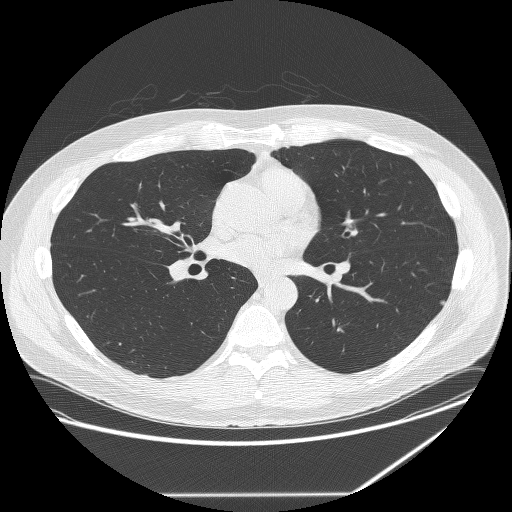
This is axial slice 147 of 291 (slice 1 is the lowest) of a chest CT; the image is 420 mm wide and the slice is 1.25 mm thick. Pulmonary nodule at left=441, top=301, right=446, bottom=305 (box = the union of the readers' outlines on this slice), outlined by two of the four readers; longest diameter on this slice 4.1–4.4 mm across the two outlines. The readers' ratings, as ranges where they differ, for the whole nodule: texture from 3/5 (part-solid) to 5/5 (solid) across the two readers; margin from 3/5 to 5/5 (circumscribed) across the two readers; sphericity from 3/5 (ovoid) to 4/5 across the two readers; calcification absent, both readers agreeing; internal structure soft tissue from both readers; subtlety 1–4/5 (the readers disagree); malignancy likelihood 2–3/5 (the readers disagree). Scale key (1–5): texture non-solid→solid, margin indistinct→circumscribed, sphericity linear→round, subtlety extremely subtle→obvious, malignancy likelihood highly unlikely→highly suspicious of cancer. Box edges are in pixels from the top-left corner of the image.
Tube voltage 120 kVp; convolution kernel BONE.